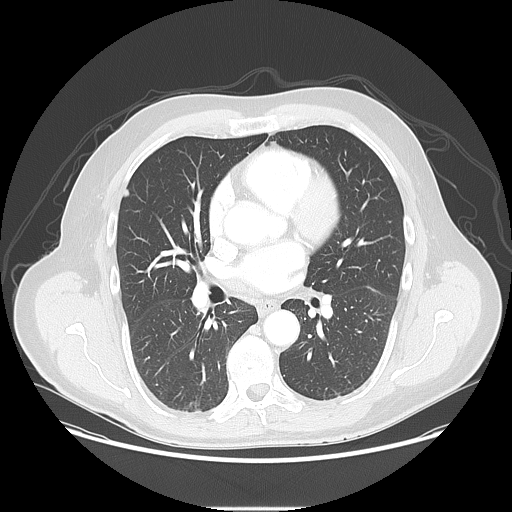
Axial slice 61 of 117 of a chest CT (slice 1 is the lowest), reconstructed with the LUNG kernel at 120 kVp; 2.50 mm slice thickness and 420 mm image width.
Pulmonary nodule outlined by three of the four readers; box left=124, top=189, right=129, bottom=197 (the union of the readers' outlines on this slice); longest diameter on this slice 5.5–7.0 mm across the three outlines. The readers' ratings, as ranges where they differ, for the whole nodule: texture 5/5 (solid), all three readers agreeing; margin from 4/5 to 5/5 (circumscribed) across the three readers; sphericity from 2/5 to 5/5 (round) across the three readers; calcification absent, all three readers agreeing; internal structure soft tissue, all three readers agreeing; subtlety 3/5, all three readers agreeing; malignancy likelihood rated between 2 and 3 out of 5 by the three readers. Scale key (1–5): texture non-solid→solid, margin indistinct→circumscribed, sphericity linear→round, subtlety extremely subtle→obvious, malignancy likelihood highly unlikely→highly suspicious of cancer. Box edges are in pixels from the top-left corner of the image.